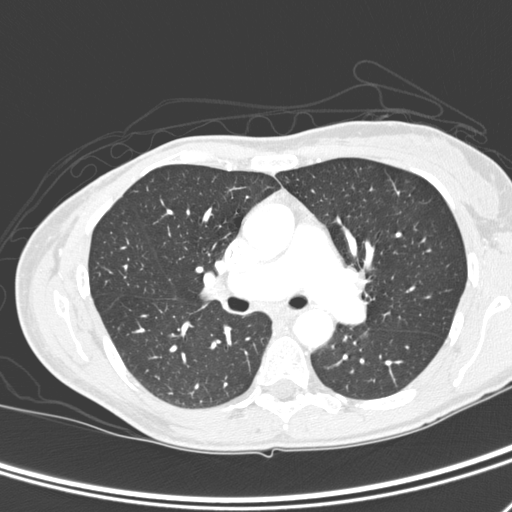
Chest CT, axial plane, 120 kVp, kernel D. Slice 187/290 from the bottom of the scan; thickness 1.00 mm; image width 313 mm.
None of the four readers outlined a nodule of 3 mm or more on this slice.